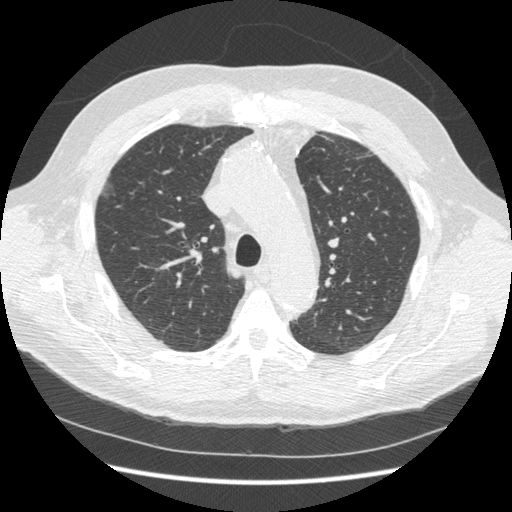
Chest CT, axial plane, 120 kVp, kernel STANDARD. Slice 250/369 from the bottom of the scan; thickness 1.25 mm; image width 360 mm.
Pulmonary nodule outlined by one of the four readers; box left=102, top=182, right=115, bottom=198 (that reader's outline on this slice); longest diameter on this slice 11.4 mm. Ratings by that reader, for the whole nodule: texture 1/5 (non-solid); margin 1/5 (indistinct); sphericity 3/5 (ovoid); calcification absent; internal structure soft tissue; subtlety 3/5; malignancy likelihood 3/5. Scale key (1–5): texture non-solid→solid, margin indistinct→circumscribed, sphericity linear→round, subtlety extremely subtle→obvious, malignancy likelihood highly unlikely→highly suspicious of cancer. Box edges are in pixels from the top-left corner of the image.